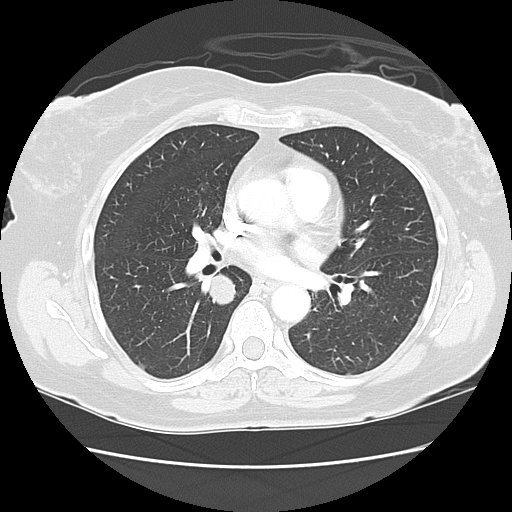
Slice 75/130 of a chest CT, counting up from the lowest; image width 340 mm, slice thickness 2.50 mm. Pulmonary nodule outlined by all four readers; box left=209, top=274, right=235, bottom=304 (the union of the readers' outlines on this slice); median longest diameter on this slice 20.6 mm (readers' outlines 19.0–21.4 mm). Median ratings and the readers' spread, for the whole nodule: texture 5/5 (solid), all four readers agreeing; median margin 5/5 (circumscribed) (readers ranged 4/5 to 5/5 (circumscribed)); sphericity 4.5/5 at the median of four readers, spread 4/5 to 5/5 (round); calcification absent, all four readers agreeing; internal structure soft tissue from all four readers; subtlety 5/5, all four readers agreeing; median malignancy likelihood 5/5 (readers ranged 2–5). Scale key (1–5): texture non-solid→solid, margin indistinct→circumscribed, sphericity linear→round, subtlety extremely subtle→obvious, malignancy likelihood highly unlikely→highly suspicious of cancer. Box edges are in pixels from the top-left corner of the image.
Acquired at 120 kVp and reconstructed with the LUNG kernel.